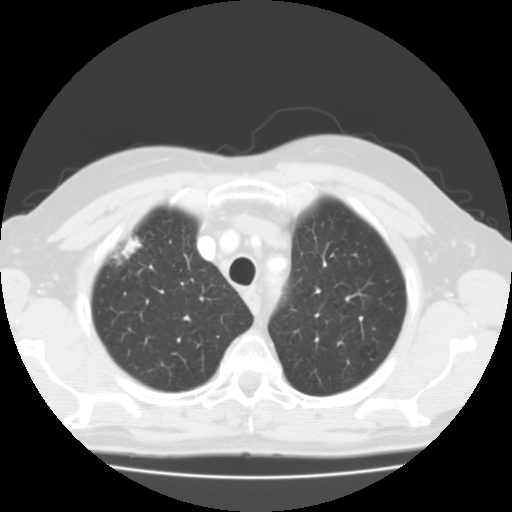
This is axial slice 90 of 109 (slice 1 is the lowest) of a chest CT; the image is 369 mm wide and the slice is 3.00 mm thick. Pulmonary nodule outlined by three of the four readers; box left=111, top=233, right=142, bottom=266 (the union of the readers' outlines on this slice); median longest diameter on this slice 23.0 mm (readers' outlines 23.0–25.6 mm). Median ratings and the readers' spread, for the whole nodule: median texture 5/5 (solid) (readers ranged 4/5 to 5/5 (solid)); margin 4/5 at the median of three readers, spread 1/5 (indistinct) to 4/5; median sphericity 2/5 (readers ranged 2/5 to 3/5 (ovoid)); calcification absent, all three readers agreeing; internal structure soft tissue from all three readers; subtlety 5/5, all three readers agreeing; median malignancy likelihood 3/5 (readers ranged 3–5). Scale key (1–5): texture non-solid→solid, margin indistinct→circumscribed, sphericity linear→round, subtlety extremely subtle→obvious, malignancy likelihood highly unlikely→highly suspicious of cancer. Box edges are in pixels from the top-left corner of the image.
Acquired at 135 kVp and reconstructed with the FC01 kernel.